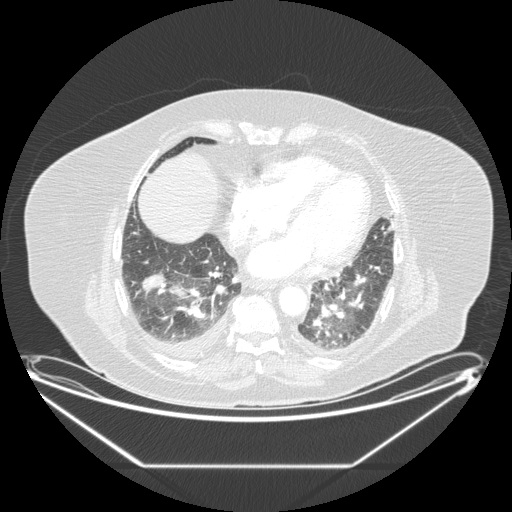
Axial slice 67 of 206 of a chest CT (slice 1 is the lowest), reconstructed with the STANDARD kernel at 120 kVp; 1.25 mm slice thickness and 460 mm image width.
Pulmonary nodule at left=141, top=271, right=167, bottom=297 (box = the union of the readers' outlines on this slice), outlined by all four readers; median longest diameter on this slice 23.6 mm (readers' outlines 23.2–27.9 mm). Ratings, median across the readers with their spread, for the whole nodule: texture 5/5 (solid) at the median of four readers, spread 4/5 to 5/5 (solid); margin 4/5 from all four readers; sphericity 3/5 (ovoid) at the median of four readers, spread 3/5 (ovoid) to 5/5 (round); calcification absent, all four readers agreeing; internal structure soft tissue, all four readers agreeing; median subtlety 5/5 (readers ranged 4–5); median malignancy likelihood 4.5/5 (readers ranged 3–5). Scale key (1–5): texture non-solid→solid, margin indistinct→circumscribed, sphericity linear→round, subtlety extremely subtle→obvious, malignancy likelihood highly unlikely→highly suspicious of cancer. Box edges are in pixels from the top-left corner of the image.